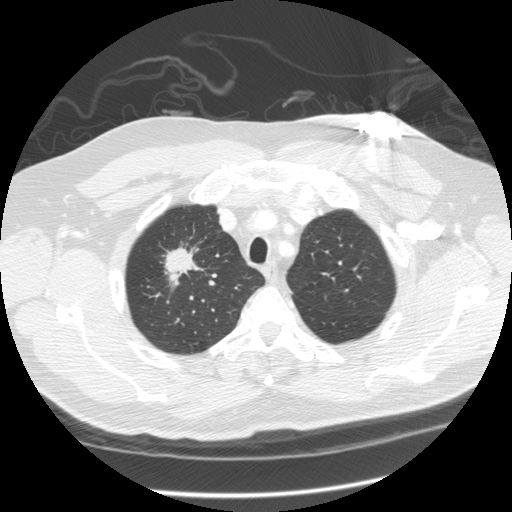
One axial slice (255 of 305, counting up from the lowest) of a chest CT acquired at 120 kVp with the STANDARD kernel; the image is 375 mm wide and the slice is 1.25 mm thick.
Pulmonary nodule at left=163, top=245, right=205, bottom=289 (box = the union of the readers' outlines on this slice), outlined by three of the four readers; the three outlines give a longest diameter on this slice between 29.3 and 36.0 mm. Ratings across the readers, for the whole nodule: texture from 3/5 (part-solid) to 5/5 (solid) across the three readers; margin from 1/5 (indistinct) to 4/5 across the three readers; sphericity from 2/5 to 3/5 (ovoid) across the three readers; calcification absent, all three readers agreeing; internal structure soft tissue, all three readers agreeing; subtlety 5/5 from all three readers; malignancy likelihood 5/5, all three readers agreeing. Scale key (1–5): texture non-solid→solid, margin indistinct→circumscribed, sphericity linear→round, subtlety extremely subtle→obvious, malignancy likelihood highly unlikely→highly suspicious of cancer. Box edges are in pixels from the top-left corner of the image.